Chest CT, axial plane, 140 kVp, kernel BONE. Slice 223/274 from the bottom of the scan; thickness 1.25 mm; image width 315 mm.
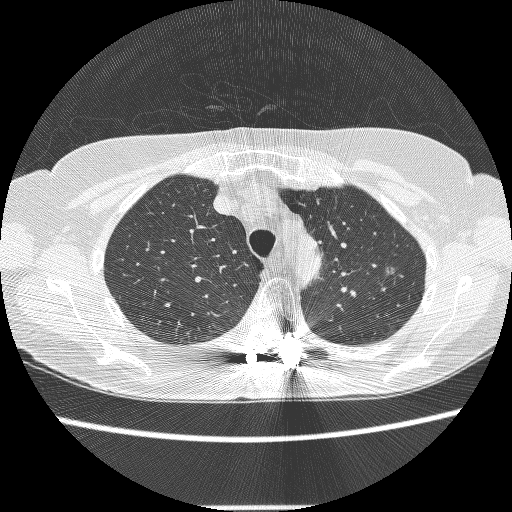
Pulmonary nodule outlined by three of the four readers; box left=386, top=267, right=395, bottom=275 (the union of the readers' outlines on this slice); median longest diameter on this slice 6.1 mm (readers' outlines 5.7–6.2 mm). Median ratings and the readers' spread, for the whole nodule: median texture 3/5 (part-solid) (readers ranged 1/5 (non-solid) to 5/5 (solid)); median margin 2/5 (readers ranged 1/5 (indistinct) to 5/5 (circumscribed)); sphericity 4/5, all three readers agreeing; calcification absent, all three readers agreeing; internal structure soft tissue from all three readers; subtlety 2/5 at the median of three readers, spread 1–5; malignancy likelihood 3/5 at the median of three readers, spread 2–4. Scale key (1–5): texture non-solid→solid, margin indistinct→circumscribed, sphericity linear→round, subtlety extremely subtle→obvious, malignancy likelihood highly unlikely→highly suspicious of cancer. Box edges are in pixels from the top-left corner of the image.